Chest CT, axial plane, 120 kVp, kernel STANDARD. Slice 125/258 from the bottom of the scan; thickness 1.25 mm; image width 440 mm.
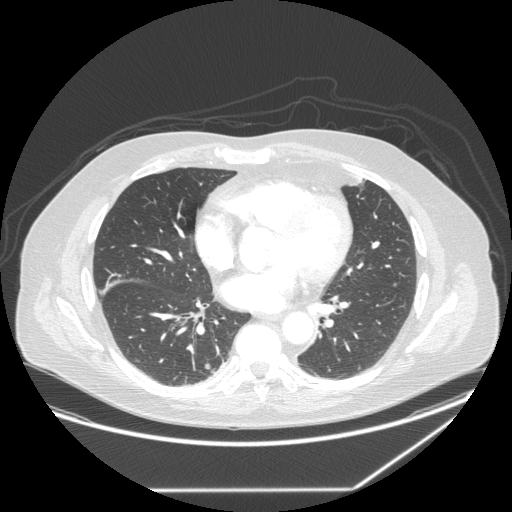
Two pulmonary nodules are outlined on this slice; from the image's left to its right: (1) Pulmonary nodule at left=204, top=363, right=211, bottom=370 (box = the union of the readers' outlines on this slice), outlined by all four readers; median longest diameter on this slice 6.1 mm (readers' outlines 3.6–7.4 mm). Ratings, median across the readers with their spread, for the whole nodule: texture 5/5 (solid) from all four readers; margin 4.5/5 at the median of four readers, spread 4/5 to 5/5 (circumscribed); median sphericity 4.5/5 (readers ranged 4/5 to 5/5 (round)); calcification absent, all four readers agreeing; internal structure soft tissue, all four readers agreeing; median subtlety 4/5 (readers ranged 3–5); malignancy likelihood 3/5 at the median of four readers, spread 2–4. (2) Pulmonary nodule at left=393, top=283, right=398, bottom=287 (box = the union of the readers' outlines on this slice), outlined by all four readers; longest diameter on this slice 3.3 mm on average over the four outlines (3.1–3.8 mm). The readers' prevailing ratings and who disagreed, for the whole nodule: texture 5/5 (solid), all four readers agreeing; margin 5/5 (circumscribed), all four readers agreeing; sphericity 5/5 (round) by three of four readers; the rest gave 4/5 (one); calcification absent from all four readers; internal structure soft tissue, all four readers agreeing; subtlety 3/5 by two of four readers; the rest gave 4/5 (one), 5/5 (one); malignancy likelihood split among the readers: 2/5 (two), 3/5 (two). Scale key (1–5): texture non-solid→solid, margin indistinct→circumscribed, sphericity linear→round, subtlety extremely subtle→obvious, malignancy likelihood highly unlikely→highly suspicious of cancer. Box edges are in pixels from the top-left corner of the image.